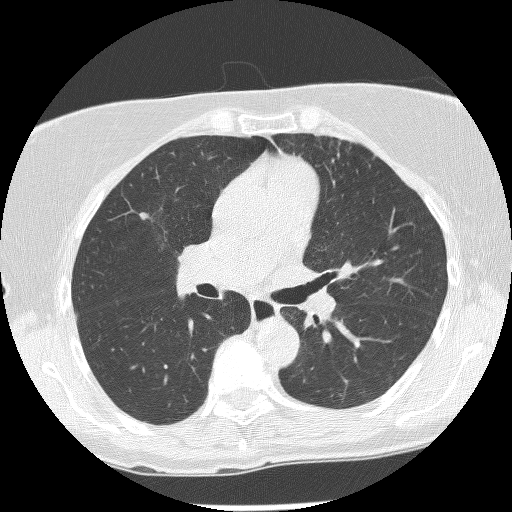
Axial chest CT slice 147 of 239 (counted from the lowest slice); tube voltage 120 kVp, convolution kernel BONE; slices 1.25 mm thick, image width 300 mm.
Pulmonary nodule outlined by three of the four readers; box left=139, top=212, right=149, bottom=220 (the union of the readers' outlines on this slice); the three outlines give a longest diameter on this slice between 5.5 and 5.8 mm. Ratings across the readers, for the whole nodule: texture 5/5 (solid) from all three readers; margin from 4/5 to 5/5 (circumscribed) across the three readers; sphericity from 3/5 (ovoid) to 5/5 (round) across the three readers; calcification absent, all three readers agreeing; internal structure soft tissue, all three readers agreeing; subtlety 2–4/5 (the readers disagree); malignancy likelihood rated between 2 and 3 out of 5 by the three readers. Scale key (1–5): texture non-solid→solid, margin indistinct→circumscribed, sphericity linear→round, subtlety extremely subtle→obvious, malignancy likelihood highly unlikely→highly suspicious of cancer. Box edges are in pixels from the top-left corner of the image.